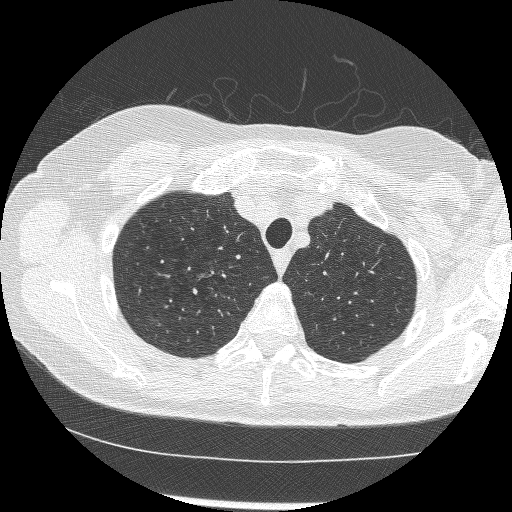
Axial chest CT slice 206 of 246 (counted from the lowest slice); tube voltage 120 kVp, convolution kernel BONE; slices 1.25 mm thick, image width 300 mm.
Pulmonary nodule at left=197, top=272, right=209, bottom=277 (box = the one reader's outline on this slice), outlined by all four readers, one of them on this slice; longest diameter on this slice 7.1 mm. Median ratings and the readers' spread, for the whole nodule: texture 4.5/5 at the median of four readers, spread 3/5 (part-solid) to 5/5 (solid); margin 2.5/5 at the median of four readers, spread 1/5 (indistinct) to 3/5; median sphericity 2/5 (readers ranged 2/5 to 3/5 (ovoid)); calcification absent, all four readers agreeing; internal structure soft tissue, all four readers agreeing; subtlety 3.5/5 at the median of four readers, spread 3–5; median malignancy likelihood 4/5 (readers ranged 3–5). Scale key (1–5): texture non-solid→solid, margin indistinct→circumscribed, sphericity linear→round, subtlety extremely subtle→obvious, malignancy likelihood highly unlikely→highly suspicious of cancer. Box edges are in pixels from the top-left corner of the image.